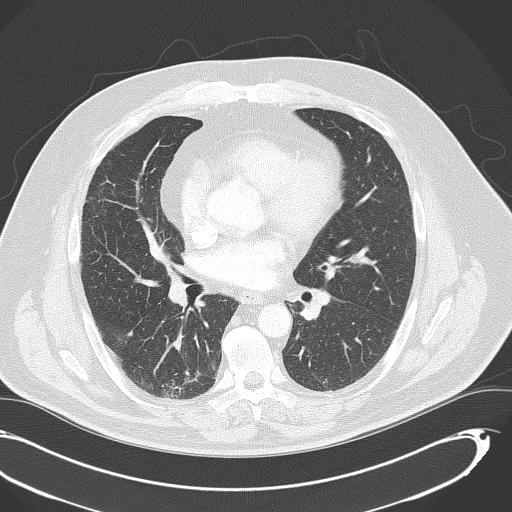
Chest CT, axial plane, 120 kVp, kernel B70f. Slice 196/333 from the bottom of the scan; thickness 2.00 mm; image width 397 mm.
Pulmonary nodule outlined by three of the four readers, two of them on this slice; box left=127, top=330, right=133, bottom=336 (the union of the readers' outlines on this slice); median longest diameter on this slice 4.7 mm (readers' outlines 3.9–5.6 mm). Ratings, median across the readers with their spread, for the whole nodule: texture 5/5 (solid) at the median of three readers, spread 4/5 to 5/5 (solid); median margin 4/5 (readers ranged 3/5 to 5/5 (circumscribed)); sphericity 3/5 (ovoid) from all three readers; calcification absent from all three readers; internal structure soft tissue from all three readers; median subtlety 3/5 (readers ranged 2–5); malignancy likelihood 2/5 from all three readers. Scale key (1–5): texture non-solid→solid, margin indistinct→circumscribed, sphericity linear→round, subtlety extremely subtle→obvious, malignancy likelihood highly unlikely→highly suspicious of cancer. Box edges are in pixels from the top-left corner of the image.